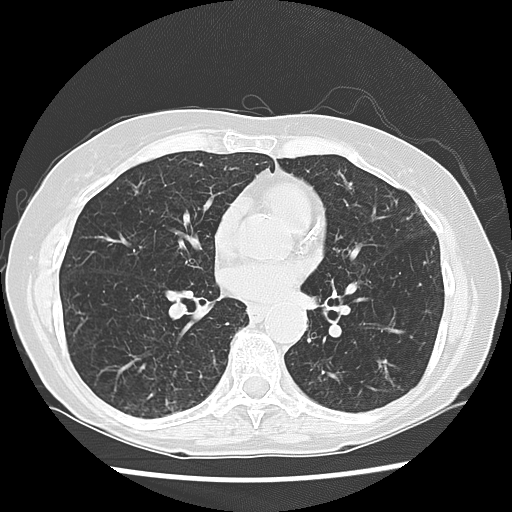
Axial chest CT slice 71 of 133 (counted from the lowest slice); tube voltage 120 kVp, convolution kernel LUNG; slices 2.50 mm thick, image width 320 mm.
The readers outlined no nodule of 3 mm or more on this slice.